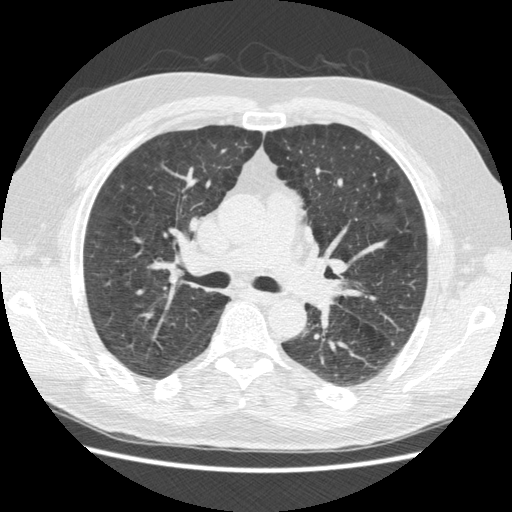
This is axial slice 259 of 471 (slice 1 is the lowest) of a chest CT; the image is 360 mm wide and the slice is 1.25 mm thick. No nodule 3 mm or larger was outlined here by any reader.
Acquired at 120 kVp and reconstructed with the STANDARD kernel.